Axial chest CT slice 138 of 290 (counted from the lowest slice); tube voltage 120 kVp, convolution kernel B; slices 2.00 mm thick, image width 418 mm.
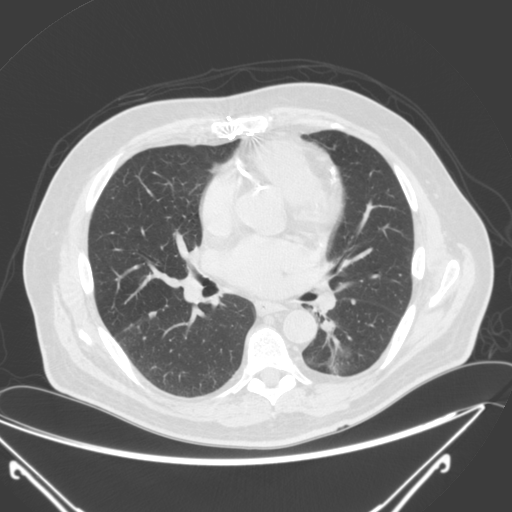
Three pulmonary nodules are outlined on this slice; from the image's left to its right: (1) Pulmonary nodule outlined by three of the four readers, two of them on this slice; box left=139, top=330, right=142, bottom=334 (the union of the readers' outlines on this slice); median longest diameter on this slice 2.9 mm (readers' outlines 2.9 mm). Median ratings and the readers' spread, for the whole nodule: texture 5/5 (solid) from all three readers; median margin 4/5 (readers ranged 4/5 to 5/5 (circumscribed)); median sphericity 4/5 (readers ranged 4/5 to 5/5 (round)); calcification absent from all three readers; internal structure soft tissue from all three readers; median subtlety 5/5 (readers ranged 4–5); median malignancy likelihood 3/5 (readers ranged 2–3). (2) Pulmonary nodule, outlined by two of the four readers. Box on this slice left=147, top=310, right=156, bottom=319, the union of the readers' outlines on this slice; median longest diameter on this slice 7.8 mm (readers' outlines 7.5–8.0 mm). Ratings, median across the readers with their spread, for the whole nodule: texture 5/5 (solid) from both readers; margin 5/5 (circumscribed), both readers agreeing; median sphericity 3.5/5 (readers ranged 3/5 (ovoid) to 4/5); calcification absent from both readers; internal structure soft tissue, both readers agreeing; median subtlety 4/5 (readers ranged 3–5); median malignancy likelihood 2.5/5 (readers ranged 2–3). (3) Pulmonary nodule, outlined by all four readers. Box on this slice left=350, top=299, right=356, bottom=305, the union of the readers' outlines on this slice; longest diameter on this slice 5.2 mm on average over the four outlines (4.8–5.5 mm). The readers' prevailing ratings and who disagreed, for the whole nodule: texture 5/5 (solid) by three of four readers; the rest gave 4/5 (one); most readers (three of four) put margin at 5/5 (circumscribed), others 4/5 (one); sphericity 4/5 by two of four readers; the rest gave 3/5 (ovoid) (one), 5/5 (round) (one); calcification absent from all four readers; internal structure soft tissue, all four readers agreeing; subtlety split among the readers: 4/5 (two), 5/5 (two); malignancy likelihood split among the readers: 2/5 (two), 3/5 (two). Scale key (1–5): texture non-solid→solid, margin indistinct→circumscribed, sphericity linear→round, subtlety extremely subtle→obvious, malignancy likelihood highly unlikely→highly suspicious of cancer. Box edges are in pixels from the top-left corner of the image.